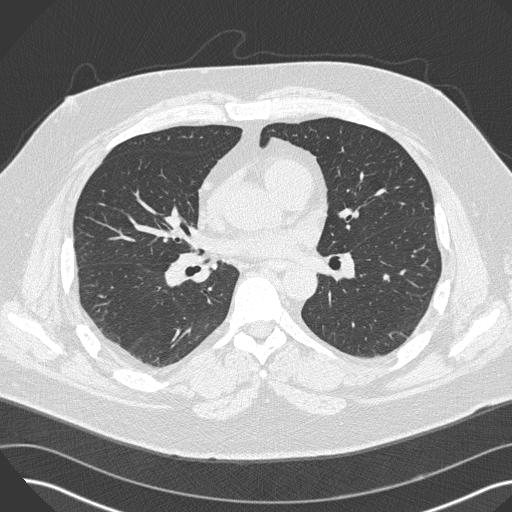
Axial chest CT slice 179 of 341 (counted from the lowest slice); 1.00 mm thick, image width 380 mm. Pulmonary nodule at left=382, top=274, right=389, bottom=280 (box = the union of the readers' outlines on this slice), outlined by all four readers; longest diameter on this slice 3.7–5.4 mm across the four outlines. Ratings across the readers, for the whole nodule: texture 5/5 (solid) from all four readers; margin from 4/5 to 5/5 (circumscribed) across the four readers; sphericity from 3/5 (ovoid) to 5/5 (round) across the four readers; calcification absent, all four readers agreeing; internal structure soft tissue from all four readers; subtlety from 1/5 to 3/5 across the four readers; malignancy likelihood from 2/5 to 3/5 across the four readers. Scale key (1–5): texture non-solid→solid, margin indistinct→circumscribed, sphericity linear→round, subtlety extremely subtle→obvious, malignancy likelihood highly unlikely→highly suspicious of cancer. Box edges are in pixels from the top-left corner of the image.
Acquired at 120 kVp and reconstructed with the B45f kernel.